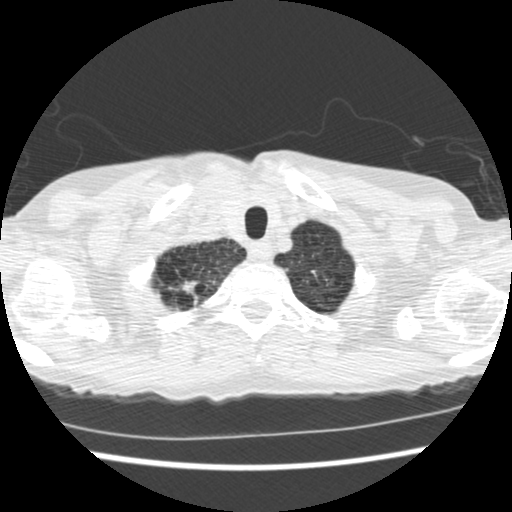
Axial chest CT slice 487 of 541 (counted from the lowest slice); tube voltage 120 kVp, convolution kernel STANDARD; slices 1.25 mm thick, image width 300 mm.
Pulmonary nodule at left=169, top=281, right=199, bottom=303 (box = that reader's outline on this slice), outlined by one of the four readers; longest diameter on this slice 18.9 mm. That reader's ratings, for the whole nodule: texture 5/5 (solid); margin 1/5 (indistinct); sphericity 2/5; calcification absent; internal structure soft tissue; subtlety 4/5; malignancy likelihood 4/5. Scale key (1–5): texture non-solid→solid, margin indistinct→circumscribed, sphericity linear→round, subtlety extremely subtle→obvious, malignancy likelihood highly unlikely→highly suspicious of cancer. Box edges are in pixels from the top-left corner of the image.